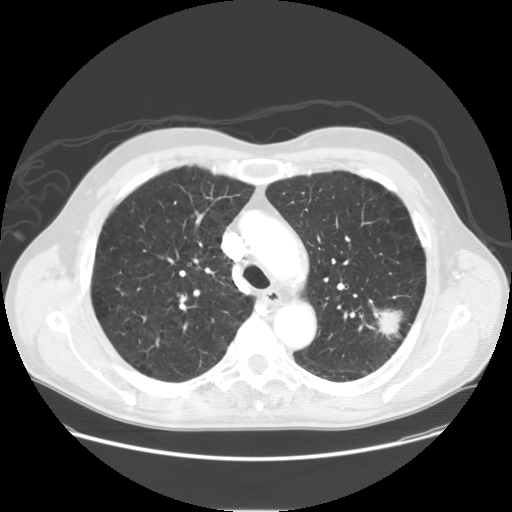
Axial chest CT slice 114 of 152 (counted from the lowest slice); 2.50 mm thick, image width 400 mm. Pulmonary nodule outlined by all four readers; box left=375, top=309, right=404, bottom=340 (the union of the readers' outlines on this slice); the four outlines give a longest diameter on this slice between 22.3 and 29.9 mm. The readers' ratings, as ranges where they differ, for the whole nodule: texture from 4/5 to 5/5 (solid) across the four readers; margin from 3/5 to 4/5 across the four readers; sphericity from 3/5 (ovoid) to 5/5 (round) across the four readers; calcification absent, all four readers agreeing; internal structure soft tissue from all four readers; subtlety 5/5 from all four readers; malignancy likelihood from 4/5 to 5/5 across the four readers. Scale key (1–5): texture non-solid→solid, margin indistinct→circumscribed, sphericity linear→round, subtlety extremely subtle→obvious, malignancy likelihood highly unlikely→highly suspicious of cancer. Box edges are in pixels from the top-left corner of the image.
Acquired at 120 kVp and reconstructed with the STANDARD kernel.